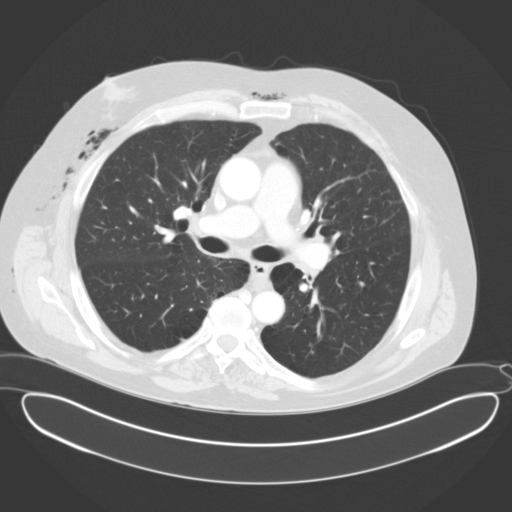
This is axial slice 107 of 153 (slice 1 is the lowest) of a chest CT; the image is 428 mm wide and the slice is 3.00 mm thick. No nodule of 3 mm or larger was outlined by any of the four readers on this slice.
Acquired at 120 kVp and reconstructed with the B31f kernel.